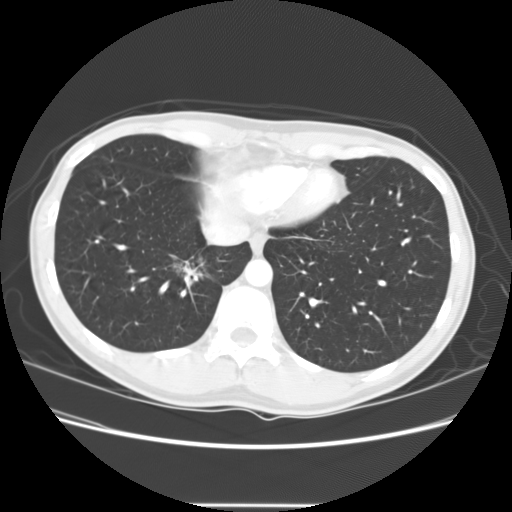
This is axial slice 40 of 141 (slice 1 is the lowest) of a chest CT; the image is 360 mm wide and the slice is 2.50 mm thick. Pulmonary nodule, outlined four times (the source holds one more outline, not used), three of them on this slice. Box on this slice left=174, top=258, right=208, bottom=288, the union of the readers' outlines on this slice; median longest diameter on this slice 20.4 mm (readers' outlines 20.1–25.6 mm). Median ratings and the readers' spread, for the whole nodule: texture 5/5 (solid), all four readers agreeing; median margin 3/5 (readers ranged 1/5 (indistinct) to 3/5); median sphericity 3.5/5 (readers ranged 3/5 (ovoid) to 4/5); calcification absent, all four readers agreeing; internal structure split among the readers: air (two), soft tissue (two); subtlety 5/5, all four readers agreeing; malignancy likelihood 5/5 from all four readers. Scale key (1–5): texture non-solid→solid, margin indistinct→circumscribed, sphericity linear→round, subtlety extremely subtle→obvious, malignancy likelihood highly unlikely→highly suspicious of cancer. Box edges are in pixels from the top-left corner of the image.
Scan settings: 120 kVp, STANDARD reconstruction kernel.